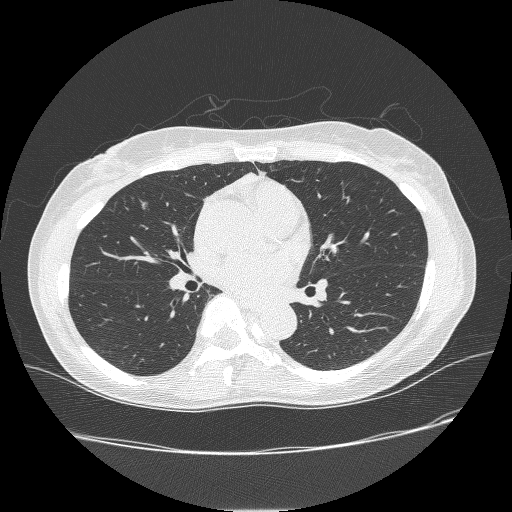
Axial chest CT slice 135 of 238 (counted from the lowest slice); 1.25 mm thick, image width 360 mm. Pulmonary nodule, outlined by all four readers. Box on this slice left=140, top=200, right=149, bottom=210, the union of the readers' outlines on this slice; longest diameter on this slice 6.3–7.6 mm across the four outlines. The readers' ratings, as ranges where they differ, for the whole nodule: texture from 3/5 (part-solid) to 5/5 (solid) across the four readers; margin from 2/5 to 5/5 (circumscribed) across the four readers; sphericity from 2/5 to 4/5 across the four readers; calcification absent from all four readers; internal structure soft tissue, all four readers agreeing; subtlety rated between 2 and 5 out of 5 by the four readers; malignancy likelihood from 2/5 to 4/5 across the four readers. Scale key (1–5): texture non-solid→solid, margin indistinct→circumscribed, sphericity linear→round, subtlety extremely subtle→obvious, malignancy likelihood highly unlikely→highly suspicious of cancer. Box edges are in pixels from the top-left corner of the image.
Acquired at 120 kVp and reconstructed with the BONE kernel.